Axial slice 151 of 230 of a chest CT (slice 1 is the lowest), reconstructed with the BONE kernel at 120 kVp; 1.25 mm slice thickness and 310 mm image width.
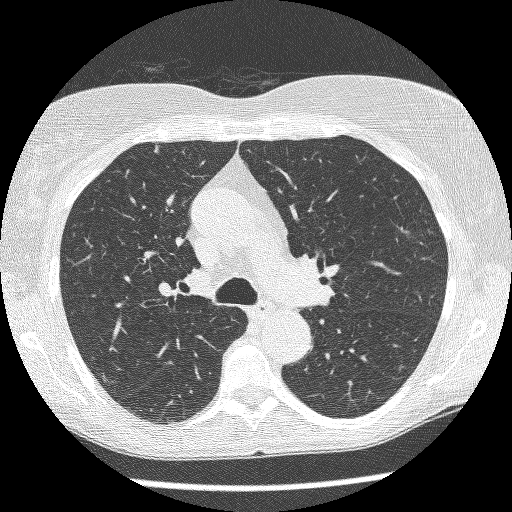
Pulmonary nodule, outlined by two of the four readers. Box on this slice left=152, top=145, right=159, bottom=153, the union of the readers' outlines on this slice; the two outlines give a longest diameter on this slice between 3.8 and 5.2 mm. Ratings across the readers, for the whole nodule: texture from 3/5 (part-solid) to 5/5 (solid) across the two readers; margin from 3/5 to 4/5 across the two readers; sphericity from 3/5 (ovoid) to 4/5 across the two readers; calcification absent, both readers agreeing; internal structure soft tissue, both readers agreeing; subtlety rated between 4 and 5 out of 5 by the two readers; malignancy likelihood 3–4/5 (the readers disagree). Scale key (1–5): texture non-solid→solid, margin indistinct→circumscribed, sphericity linear→round, subtlety extremely subtle→obvious, malignancy likelihood highly unlikely→highly suspicious of cancer. Box edges are in pixels from the top-left corner of the image.